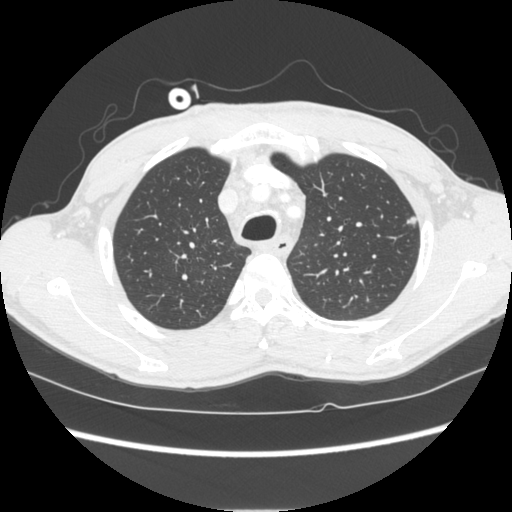
Chest CT, axial plane, 120 kVp, kernel STANDARD. Slice 205/261 from the bottom of the scan; thickness 1.25 mm; image width 350 mm.
Pulmonary nodule outlined by all four readers; box left=407, top=216, right=417, bottom=226 (the union of the readers' outlines on this slice); longest diameter on this slice 7.0 mm on average over the four outlines (6.4–7.6 mm). The readers' prevailing ratings and who disagreed, for the whole nodule: texture 5/5 (solid), all four readers agreeing; margin 5/5 (circumscribed), all four readers agreeing; sphericity 4/5 by two of four readers; the rest gave 3/5 (ovoid) (one), 5/5 (round) (one); calcification absent from all four readers; internal structure soft tissue, all four readers agreeing; subtlety 5/5 by two of four readers; the rest gave 3/5 (one), 4/5 (one); malignancy likelihood split among the readers: 2/5 (one), 3/5 (one), 4/5 (one), 5/5 (one). Scale key (1–5): texture non-solid→solid, margin indistinct→circumscribed, sphericity linear→round, subtlety extremely subtle→obvious, malignancy likelihood highly unlikely→highly suspicious of cancer. Box edges are in pixels from the top-left corner of the image.